Axial slice 79 of 259 of a chest CT (slice 1 is the lowest), reconstructed with the BONE kernel at 120 kVp; 1.25 mm slice thickness and 360 mm image width.
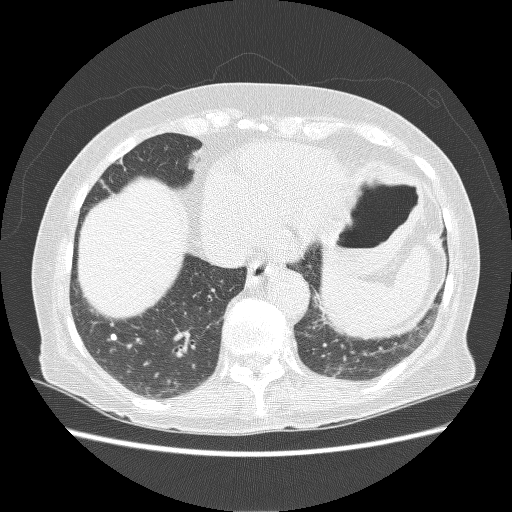
Pulmonary nodule outlined by all four readers; box left=110, top=333, right=118, bottom=341 (the union of the readers' outlines on this slice); longest diameter on this slice 5.4–6.3 mm across the four outlines. The readers' ratings, as ranges where they differ, for the whole nodule: texture 5/5 (solid) from all four readers; margin 5/5 (circumscribed), all four readers agreeing; sphericity from 4/5 to 5/5 (round) across the four readers; calcification solid calcification from all four readers; internal structure soft tissue from all four readers; subtlety rated between 4 and 5 out of 5 by the four readers; malignancy likelihood 1/5 from all four readers. Scale key (1–5): texture non-solid→solid, margin indistinct→circumscribed, sphericity linear→round, subtlety extremely subtle→obvious, malignancy likelihood highly unlikely→highly suspicious of cancer. Box edges are in pixels from the top-left corner of the image.